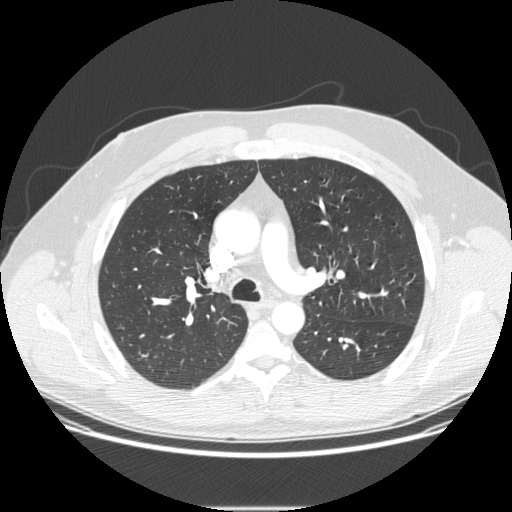
Axial chest CT slice 166 of 252 (counted from the lowest slice); 1.25 mm thick, image width 400 mm. No nodule of 3 mm or larger was outlined by any of the four readers on this slice.
Tube voltage 120 kVp; convolution kernel STANDARD.